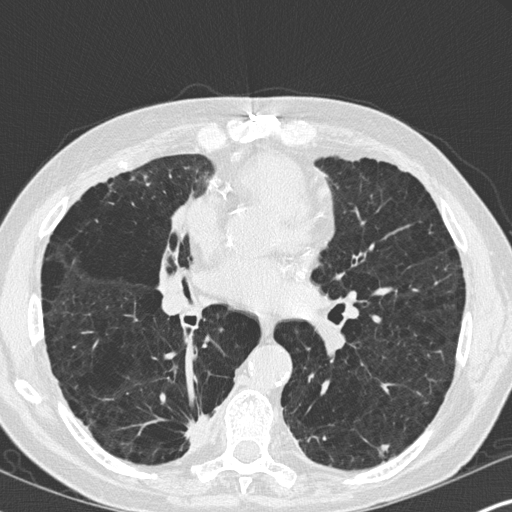
One axial slice (162 of 347, counting up from the lowest) of a chest CT acquired at 120 kVp with the B45f kernel; the image is 320 mm wide and the slice is 1.00 mm thick.
Pulmonary nodule at left=379, top=444, right=390, bottom=457 (box = the union of the readers' outlines on this slice), outlined by all four readers; median longest diameter on this slice 7.0 mm (readers' outlines 5.9–9.0 mm). Median ratings and the readers' spread, for the whole nodule: texture 5/5 (solid), all four readers agreeing; median margin 4/5 (readers ranged 3/5 to 5/5 (circumscribed)); sphericity 3.5/5 at the median of four readers, spread 2/5 to 5/5 (round); calcification absent from all four readers; internal structure soft tissue from all four readers; subtlety 3.5/5 at the median of four readers, spread 2–5; median malignancy likelihood 3/5 (readers ranged 2–4). Scale key (1–5): texture non-solid→solid, margin indistinct→circumscribed, sphericity linear→round, subtlety extremely subtle→obvious, malignancy likelihood highly unlikely→highly suspicious of cancer. Box edges are in pixels from the top-left corner of the image.